Axial chest CT slice 174 of 281 (counted from the lowest slice); tube voltage 120 kVp, convolution kernel STANDARD; slices 1.25 mm thick, image width 418 mm.
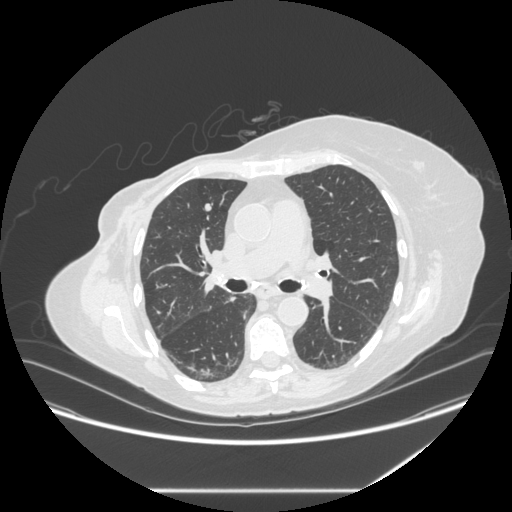
Pulmonary nodule at left=204, top=203, right=212, bottom=212 (box = the union of the readers' outlines on this slice), outlined by all four readers; the four outlines give a longest diameter on this slice between 7.0 and 8.4 mm. The readers' ratings, as ranges where they differ, for the whole nodule: texture 5/5 (solid), all four readers agreeing; margin 5/5 (circumscribed), all four readers agreeing; sphericity from 4/5 to 5/5 (round) across the four readers; calcification absent from all four readers; internal structure soft tissue from all four readers; subtlety 3–4/5 (the readers disagree); malignancy likelihood rated between 2 and 3 out of 5 by the four readers. Scale key (1–5): texture non-solid→solid, margin indistinct→circumscribed, sphericity linear→round, subtlety extremely subtle→obvious, malignancy likelihood highly unlikely→highly suspicious of cancer. Box edges are in pixels from the top-left corner of the image.